One axial slice (211 of 347, counting up from the lowest) of a chest CT acquired at 120 kVp with the B45f kernel; the image is 320 mm wide and the slice is 1.00 mm thick.
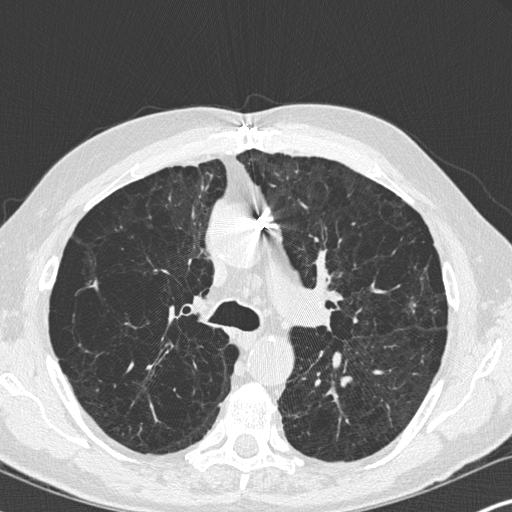
Pulmonary nodule, outlined by two of the four readers. Box on this slice left=89, top=280, right=97, bottom=289, the union of the readers' outlines on this slice; the two outlines give a longest diameter on this slice between 5.2 and 6.2 mm. The readers' ratings, as ranges where they differ, for the whole nodule: texture 5/5 (solid), both readers agreeing; margin from 3/5 to 5/5 (circumscribed) across the two readers; sphericity 2/5 from both readers; calcification absent, both readers agreeing; internal structure soft tissue from both readers; subtlety 3/5, both readers agreeing; malignancy likelihood 2–3/5 (the readers disagree). Scale key (1–5): texture non-solid→solid, margin indistinct→circumscribed, sphericity linear→round, subtlety extremely subtle→obvious, malignancy likelihood highly unlikely→highly suspicious of cancer. Box edges are in pixels from the top-left corner of the image.